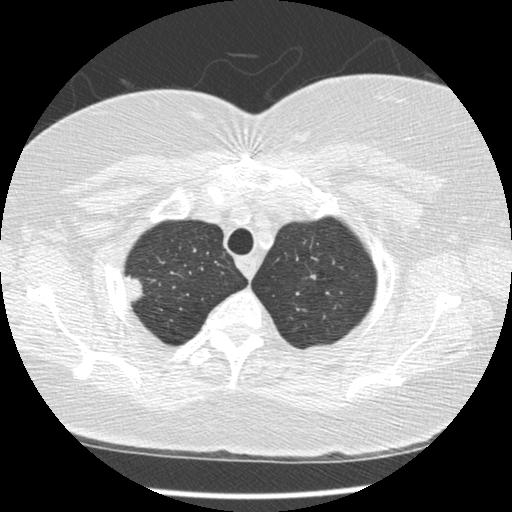
This is axial slice 317 of 375 (slice 1 is the lowest) of a chest CT; the image is 320 mm wide and the slice is 1.25 mm thick. Pulmonary nodule at left=124, top=275, right=143, bottom=302 (box = the union of the readers' outlines on this slice), outlined by all four readers, three of them on this slice; median longest diameter on this slice 17.6 mm (readers' outlines 16.6–18.0 mm). Ratings, median across the readers with their spread, for the whole nodule: median texture 5/5 (solid) (readers ranged 4/5 to 5/5 (solid)); median margin 4/5 (readers ranged 3/5 to 5/5 (circumscribed)); sphericity 3.5/5 at the median of four readers, spread 2/5 to 5/5 (round); calcification absent from all four readers; internal structure soft tissue from all four readers; subtlety 5/5, all four readers agreeing; median malignancy likelihood 5/5 (readers ranged 3–5). Scale key (1–5): texture non-solid→solid, margin indistinct→circumscribed, sphericity linear→round, subtlety extremely subtle→obvious, malignancy likelihood highly unlikely→highly suspicious of cancer. Box edges are in pixels from the top-left corner of the image.
Acquired at 120 kVp and reconstructed with the STANDARD kernel.